Chest CT, axial plane, 120 kVp, kernel STANDARD. Slice 270/375 from the bottom of the scan; thickness 1.25 mm; image width 320 mm.
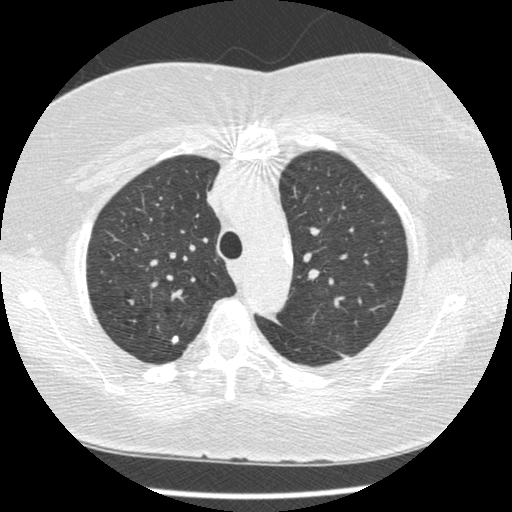
Pulmonary nodule at left=170, top=335, right=178, bottom=345 (box = the union of the readers' outlines on this slice), outlined by two of the four readers; the two outlines give a longest diameter on this slice between 4.2 and 7.0 mm. Ratings across the readers, for the whole nodule: texture 5/5 (solid) from both readers; margin 5/5 (circumscribed) from both readers; sphericity from 3/5 (ovoid) to 4/5 across the two readers; calcification split among the readers: solid calcification (one), absent (one); internal structure soft tissue from both readers; subtlety from 4/5 to 5/5 across the two readers; malignancy likelihood 1–3/5 (the readers disagree). Scale key (1–5): texture non-solid→solid, margin indistinct→circumscribed, sphericity linear→round, subtlety extremely subtle→obvious, malignancy likelihood highly unlikely→highly suspicious of cancer. Box edges are in pixels from the top-left corner of the image.